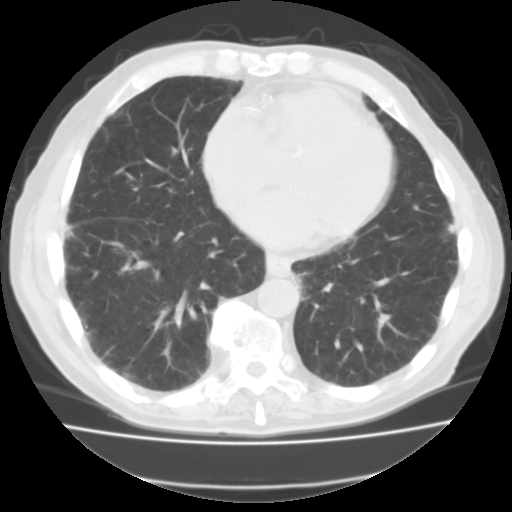
Axial chest CT slice 40 of 111 (counted from the lowest slice); tube voltage 135 kVp, convolution kernel FC01; slices 3.00 mm thick, image width 366 mm.
Pulmonary nodule at left=446, top=223, right=455, bottom=234 (box = the union of the readers' outlines on this slice), outlined by all four readers; longest diameter on this slice 7.6 mm on average over the four outlines (6.7–8.1 mm). Ratings, by the readers' most common answer with dissent counted, for the whole nodule: texture 5/5 (solid) from all four readers; margin 5/5 (circumscribed) by three of four readers; the rest gave 4/5 (one); sphericity 3/5 (ovoid) by two of four readers; the rest gave 4/5 (one), 5/5 (round) (one); calcification absent, all four readers agreeing; internal structure soft tissue, all four readers agreeing; subtlety 5/5 from all four readers; malignancy likelihood split among the readers: 2/5 (one), 3/5 (one), 4/5 (one), 5/5 (one). Scale key (1–5): texture non-solid→solid, margin indistinct→circumscribed, sphericity linear→round, subtlety extremely subtle→obvious, malignancy likelihood highly unlikely→highly suspicious of cancer. Box edges are in pixels from the top-left corner of the image.